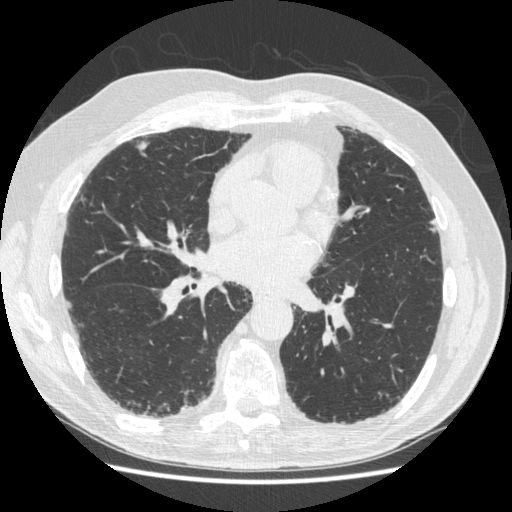
Slice 239/497 of a chest CT, counting up from the lowest; image width 360 mm, slice thickness 1.25 mm. Pulmonary nodule outlined by all four readers; box left=134, top=139, right=150, bottom=158 (the union of the readers' outlines on this slice); longest diameter on this slice 10.3 mm on average over the four outlines (7.9–14.2 mm). Ratings, by the readers' most common answer with dissent counted, for the whole nodule: most readers (three of four) put texture at 5/5 (solid), others 1/5 (non-solid) (one); margin 3/5 by two of four readers; the rest gave 2/5 (one), 4/5 (one); sphericity 3/5 (ovoid) by two of four readers; the rest gave 4/5 (one), 5/5 (round) (one); calcification absent from all four readers; internal structure soft tissue from all four readers; subtlety 4/5 by two of four readers; the rest gave 1/5 (one), 5/5 (one); malignancy likelihood 3/5 by two of four readers; the rest gave 2/5 (one), 4/5 (one). Scale key (1–5): texture non-solid→solid, margin indistinct→circumscribed, sphericity linear→round, subtlety extremely subtle→obvious, malignancy likelihood highly unlikely→highly suspicious of cancer. Box edges are in pixels from the top-left corner of the image.
Acquired at 120 kVp and reconstructed with the STANDARD kernel.